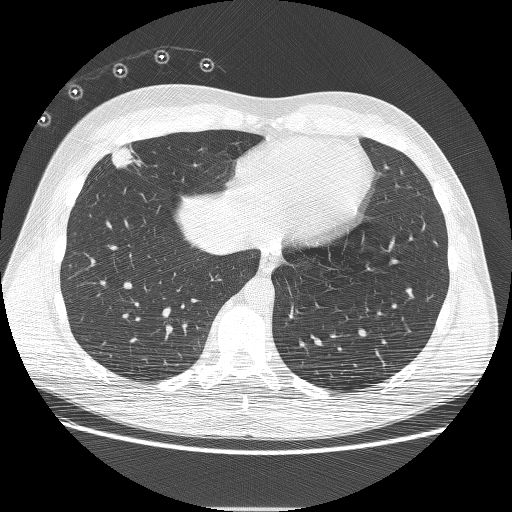
Axial slice 62 of 230 of a chest CT (slice 1 is the lowest), reconstructed with the BONE kernel at 120 kVp; 1.25 mm slice thickness and 375 mm image width.
Pulmonary nodule outlined by all four readers; box left=111, top=146, right=142, bottom=169 (the union of the readers' outlines on this slice); median longest diameter on this slice 17.4 mm (readers' outlines 16.3–23.2 mm). Median ratings and the readers' spread, for the whole nodule: texture 5/5 (solid), all four readers agreeing; margin 4.5/5 at the median of four readers, spread 3/5 to 5/5 (circumscribed); sphericity 3.5/5 at the median of four readers, spread 3/5 (ovoid) to 4/5; calcification absent, all four readers agreeing; internal structure soft tissue, all four readers agreeing; subtlety 5/5, all four readers agreeing; malignancy likelihood 5/5 at the median of four readers, spread 4–5. Scale key (1–5): texture non-solid→solid, margin indistinct→circumscribed, sphericity linear→round, subtlety extremely subtle→obvious, malignancy likelihood highly unlikely→highly suspicious of cancer. Box edges are in pixels from the top-left corner of the image.